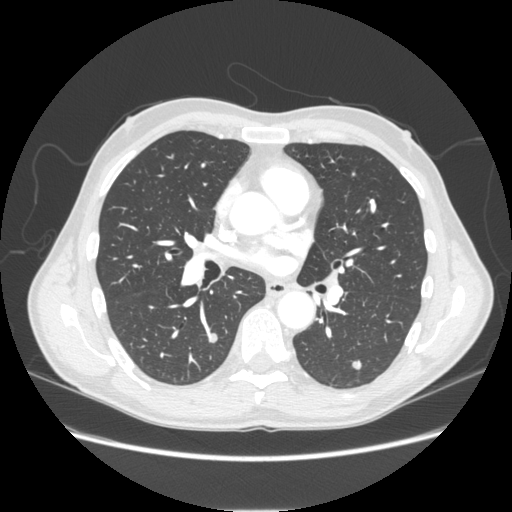
Slice 127/253 of a chest CT, counting up from the lowest; image width 380 mm, slice thickness 1.25 mm. Two pulmonary nodules on this slice, listed from the image's left to its right. (1) Pulmonary nodule outlined by all four readers; box left=208, top=333, right=218, bottom=343 (the union of the readers' outlines on this slice); longest diameter on this slice 8.3 mm on average over the four outlines (8.0–8.9 mm). The readers' prevailing ratings and who disagreed, for the whole nodule: texture 5/5 (solid), all four readers agreeing; margin 5/5 (circumscribed) by three of four readers; the rest gave 1/5 (indistinct) (one); most readers (three of four) put sphericity at 5/5 (round), others 4/5 (one); calcification absent from all four readers; internal structure soft tissue, all four readers agreeing; subtlety 4/5 by two of four readers; the rest gave 3/5 (one), 5/5 (one); malignancy likelihood 2/5 by two of four readers; the rest gave 3/5 (one), 4/5 (one). (2) Pulmonary nodule outlined by all four readers; box left=351, top=359, right=362, bottom=370 (the union of the readers' outlines on this slice); longest diameter on this slice 8.4 mm on average over the four outlines (8.0–8.9 mm). The readers' prevailing ratings and who disagreed, for the whole nodule: texture 5/5 (solid) from all four readers; margin 5/5 (circumscribed) by three of four readers; the rest gave 4/5 (one); sphericity split among the readers: 4/5 (two), 5/5 (round) (two); calcification absent, all four readers agreeing; internal structure soft tissue, all four readers agreeing; subtlety 4/5 by two of four readers; the rest gave 3/5 (one), 5/5 (one); malignancy likelihood 4/5 by two of four readers; the rest gave 2/5 (one), 3/5 (one). Scale key (1–5): texture non-solid→solid, margin indistinct→circumscribed, sphericity linear→round, subtlety extremely subtle→obvious, malignancy likelihood highly unlikely→highly suspicious of cancer. Box edges are in pixels from the top-left corner of the image.
Acquired at 120 kVp and reconstructed with the STANDARD kernel.